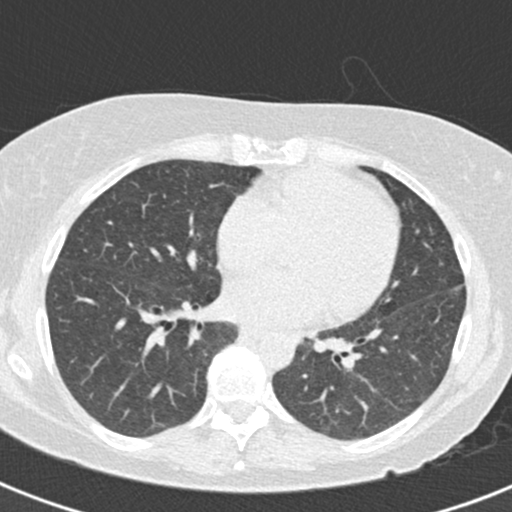
This is axial slice 80 of 166 (slice 1 is the lowest) of a chest CT; the image is 290 mm wide and the slice is 2.00 mm thick. Pulmonary nodule, outlined by all four readers, two of them on this slice. Box on this slice left=454, top=283, right=465, bottom=291, the union of the readers' outlines on this slice; median longest diameter on this slice 6.4 mm (readers' outlines 5.3–7.4 mm). Median ratings and the readers' spread, for the whole nodule: median texture 5/5 (solid) (readers ranged 4/5 to 5/5 (solid)); median margin 4.5/5 (readers ranged 4/5 to 5/5 (circumscribed)); sphericity 4/5 at the median of four readers, spread 4/5 to 5/5 (round); calcification absent from all four readers; internal structure soft tissue, all four readers agreeing; median subtlety 4.5/5 (readers ranged 4–5); malignancy likelihood 3.5/5 at the median of four readers, spread 3–4. Scale key (1–5): texture non-solid→solid, margin indistinct→circumscribed, sphericity linear→round, subtlety extremely subtle→obvious, malignancy likelihood highly unlikely→highly suspicious of cancer. Box edges are in pixels from the top-left corner of the image.
Acquired at 120 kVp and reconstructed with the B30f kernel.